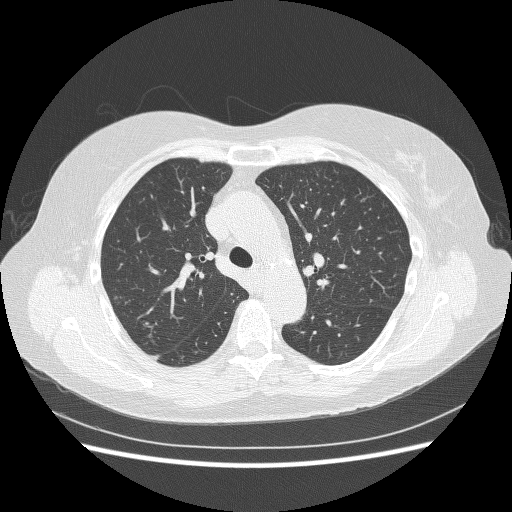
One axial slice (173 of 240, counting up from the lowest) of a chest CT acquired at 120 kVp with the BONE kernel; the image is 360 mm wide and the slice is 1.25 mm thick.
Pulmonary nodule at left=363, top=211, right=367, bottom=215 (box = the union of the readers' outlines on this slice), outlined by two of the four readers; the two outlines give a longest diameter on this slice between 2.0 and 3.1 mm. The readers' ratings, as ranges where they differ, for the whole nodule: texture 5/5 (solid) from both readers; margin 4/5, both readers agreeing; sphericity from 2/5 to 3/5 (ovoid) across the two readers; calcification absent from both readers; internal structure soft tissue, both readers agreeing; subtlety rated between 1 and 2 out of 5 by the two readers; malignancy likelihood 2–3/5 (the readers disagree). Scale key (1–5): texture non-solid→solid, margin indistinct→circumscribed, sphericity linear→round, subtlety extremely subtle→obvious, malignancy likelihood highly unlikely→highly suspicious of cancer. Box edges are in pixels from the top-left corner of the image.